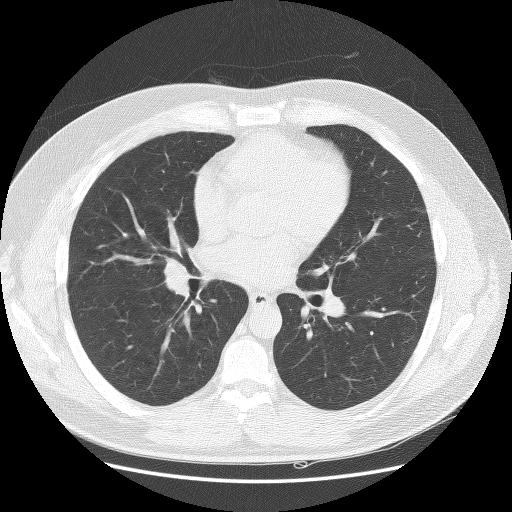
Axial chest CT slice 71 of 131 (counted from the lowest slice); 2.50 mm thick, image width 380 mm. The readers outlined no nodule of 3 mm or more on this slice.
Tube voltage 140 kVp; convolution kernel BONE.